Axial slice 231 of 272 of a chest CT (slice 1 is the lowest), reconstructed with the STANDARD kernel at 120 kVp; 1.25 mm slice thickness and 380 mm image width.
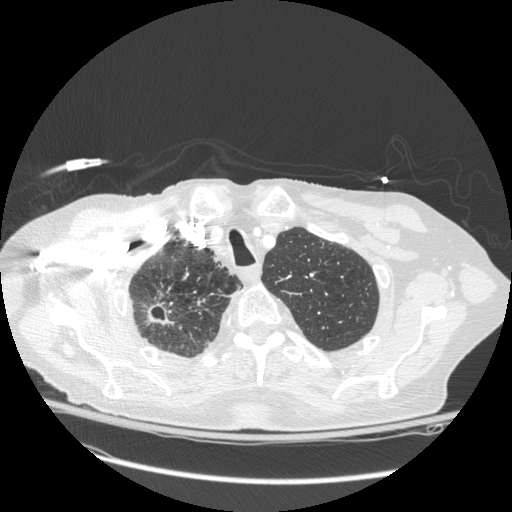
Pulmonary nodule, outlined by all four readers, two of them on this slice. Box on this slice left=147, top=303, right=173, bottom=325, the union of the readers' outlines on this slice; median longest diameter on this slice 20.3 mm (readers' outlines 19.0–21.6 mm). Median ratings and the readers' spread, for the whole nodule: texture 5/5 (solid), all four readers agreeing; median margin 3/5 (readers ranged 3/5 to 5/5 (circumscribed)); sphericity 3/5 (ovoid) at the median of four readers, spread 3/5 (ovoid) to 4/5; calcification absent from all four readers; internal structure soft tissue, all four readers agreeing; subtlety 5/5 from all four readers; median malignancy likelihood 5/5 (readers ranged 4–5). Scale key (1–5): texture non-solid→solid, margin indistinct→circumscribed, sphericity linear→round, subtlety extremely subtle→obvious, malignancy likelihood highly unlikely→highly suspicious of cancer. Box edges are in pixels from the top-left corner of the image.